Axial chest CT slice 462 of 764 (counted from the lowest slice); tube voltage 120 kVp, convolution kernel B31f; slices 1.00 mm thick, image width 331 mm.
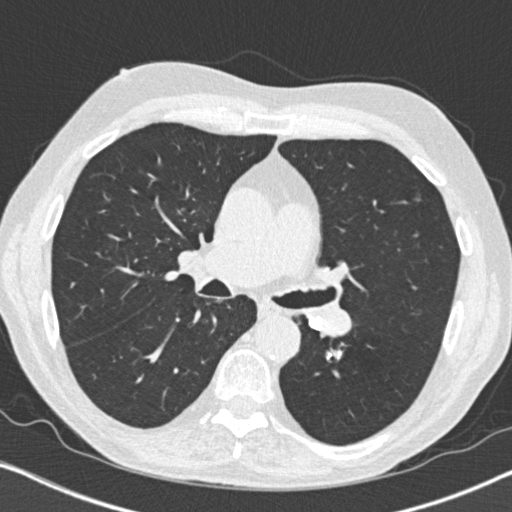
Pulmonary nodule outlined by one of the four readers; box left=338, top=351, right=342, bottom=359 (that reader's outline on this slice); longest diameter on this slice 5.5 mm. Ratings by that reader, for the whole nodule: texture 5/5 (solid); margin 5/5 (circumscribed); sphericity 3/5 (ovoid); calcification solid calcification; internal structure soft tissue; subtlety 5/5; malignancy likelihood 1/5. Scale key (1–5): texture non-solid→solid, margin indistinct→circumscribed, sphericity linear→round, subtlety extremely subtle→obvious, malignancy likelihood highly unlikely→highly suspicious of cancer. Box edges are in pixels from the top-left corner of the image.